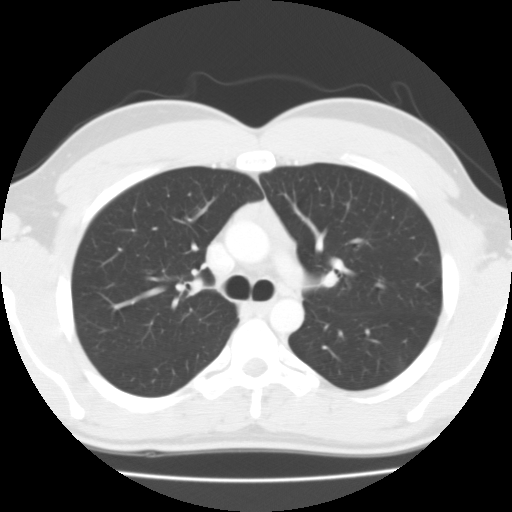
Axial chest CT slice 78 of 122 (counted from the lowest slice); tube voltage 135 kVp, convolution kernel FC01; slices 3.00 mm thick, image width 333 mm.
No nodule 3 mm or larger was outlined here by any reader.